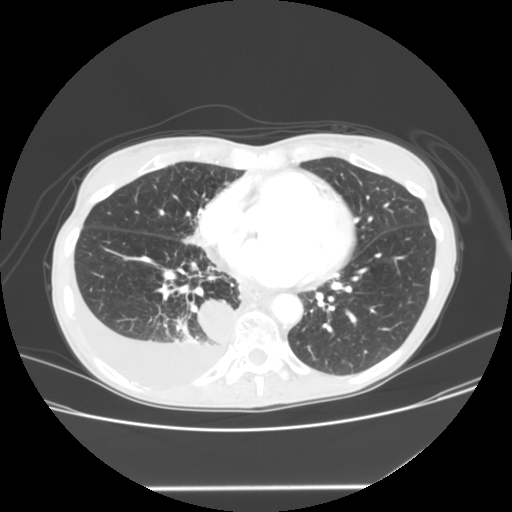
Axial chest CT slice 54 of 133 (counted from the lowest slice); tube voltage 120 kVp, convolution kernel STANDARD; slices 2.50 mm thick, image width 360 mm.
Pulmonary nodule outlined by two of the four readers; box left=197, top=299, right=235, bottom=343 (the union of the readers' outlines on this slice); the two outlines give a longest diameter on this slice between 31.5 and 31.9 mm. Ratings across the readers, for the whole nodule: texture from 4/5 to 5/5 (solid) across the two readers; margin 5/5 (circumscribed) from both readers; sphericity from 4/5 to 5/5 (round) across the two readers; calcification absent, both readers agreeing; internal structure soft tissue, both readers agreeing; subtlety 5/5, both readers agreeing; malignancy likelihood rated between 2 and 3 out of 5 by the two readers. Scale key (1–5): texture non-solid→solid, margin indistinct→circumscribed, sphericity linear→round, subtlety extremely subtle→obvious, malignancy likelihood highly unlikely→highly suspicious of cancer. Box edges are in pixels from the top-left corner of the image.